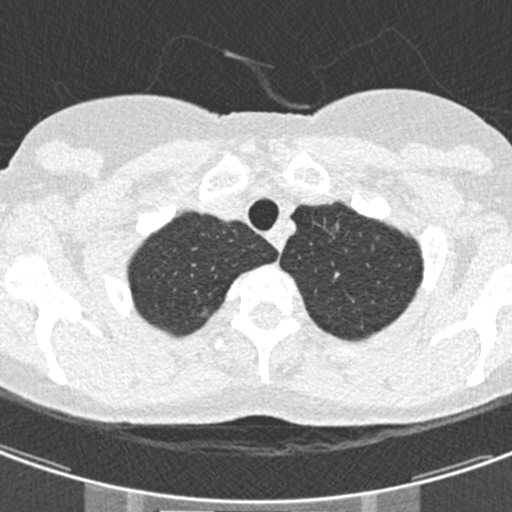
One axial slice (387 of 429, counting up from the lowest) of a chest CT acquired at 120 kVp with the B30f kernel; the image is 275 mm wide and the slice is 0.75 mm thick.
Pulmonary nodule, outlined by one of the four readers. Box on this slice left=330, top=225, right=337, bottom=231, that reader's outline on this slice; longest diameter on this slice 4.1 mm. Ratings by that reader, for the whole nodule: texture 1/5 (non-solid); margin 1/5 (indistinct); sphericity 4/5; calcification absent; internal structure soft tissue; subtlety 1/5; malignancy likelihood 3/5. Scale key (1–5): texture non-solid→solid, margin indistinct→circumscribed, sphericity linear→round, subtlety extremely subtle→obvious, malignancy likelihood highly unlikely→highly suspicious of cancer. Box edges are in pixels from the top-left corner of the image.